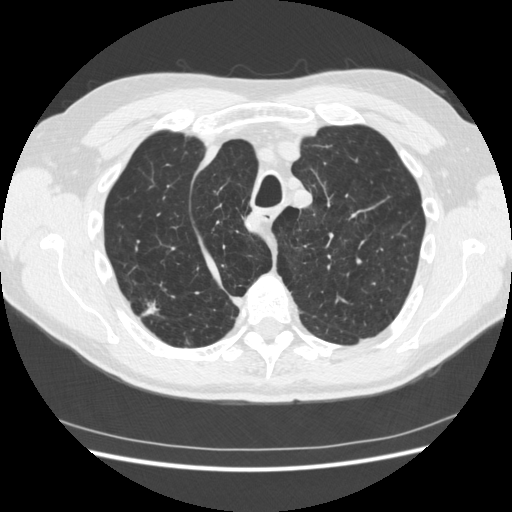
Slice 363/481 of a chest CT, counting up from the lowest; image width 360 mm, slice thickness 1.25 mm. Pulmonary nodule outlined by all four readers; box left=138, top=297, right=161, bottom=318 (the union of the readers' outlines on this slice); longest diameter on this slice 15.5 mm on average over the four outlines (14.0–19.4 mm). Ratings, by the readers' most common answer with dissent counted, for the whole nodule: most readers (three of four) put texture at 5/5 (solid), others 4/5 (one); margin split among the readers: 1/5 (indistinct) (one), 2/5 (one), 3/5 (one), 4/5 (one); sphericity split among the readers: 2/5 (one), 3/5 (ovoid) (one), 4/5 (one), 5/5 (round) (one); calcification absent from all four readers; internal structure soft tissue from all four readers; subtlety 5/5, all four readers agreeing; most readers (three of four) put malignancy likelihood at 5/5, others 4/5 (one). Scale key (1–5): texture non-solid→solid, margin indistinct→circumscribed, sphericity linear→round, subtlety extremely subtle→obvious, malignancy likelihood highly unlikely→highly suspicious of cancer. Box edges are in pixels from the top-left corner of the image.
Acquired at 120 kVp and reconstructed with the STANDARD kernel.